Axial chest CT slice 82 of 129 (counted from the lowest slice); tube voltage 140 kVp, convolution kernel BONE; slices 2.50 mm thick, image width 330 mm.
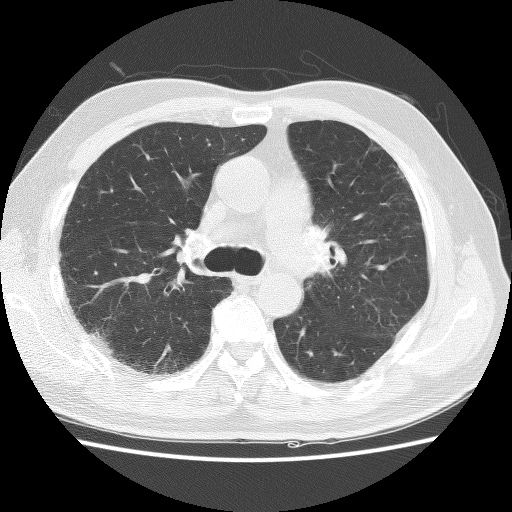
No nodule of 3 mm or larger was outlined by any of the four readers on this slice.